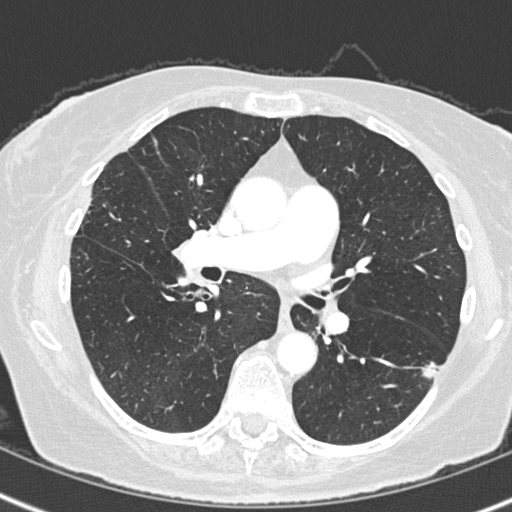
One axial slice (177 of 308, counting up from the lowest) of a chest CT acquired at 120 kVp with the B45f kernel; the image is 300 mm wide and the slice is 1.00 mm thick.
Pulmonary nodule, outlined by all four readers. Box on this slice left=414, top=361, right=441, bottom=380, the union of the readers' outlines on this slice; longest diameter on this slice 11.9 mm on average over the four outlines (9.7–15.9 mm). Ratings, by the readers' most common answer with dissent counted, for the whole nodule: most readers (three of four) put texture at 5/5 (solid), others 4/5 (one); margin 4/5 by three of four readers; the rest gave 3/5 (one); sphericity 3/5 (ovoid) by two of four readers; the rest gave 4/5 (one), 5/5 (round) (one); calcification absent, all four readers agreeing; internal structure soft tissue from all four readers; subtlety 5/5 by three of four readers; the rest gave 4/5 (one); malignancy likelihood split among the readers: 4/5 (two), 5/5 (two). Scale key (1–5): texture non-solid→solid, margin indistinct→circumscribed, sphericity linear→round, subtlety extremely subtle→obvious, malignancy likelihood highly unlikely→highly suspicious of cancer. Box edges are in pixels from the top-left corner of the image.